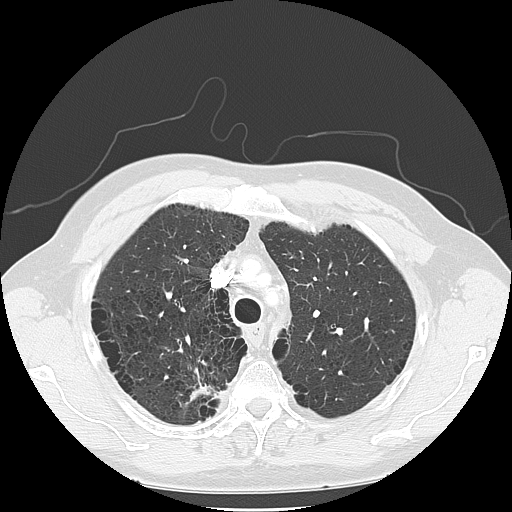
Chest CT, axial plane, 120 kVp, kernel LUNG. Slice 101/133 from the bottom of the scan; thickness 2.50 mm; image width 360 mm.
Pulmonary nodule at left=192, top=383, right=224, bottom=412 (box = that reader's outline on this slice), outlined by one of the four readers; longest diameter on this slice 23.6 mm. That reader's ratings, for the whole nodule: texture 5/5 (solid); margin 3/5; sphericity 3/5 (ovoid); calcification absent; internal structure soft tissue; subtlety 5/5; malignancy likelihood 2/5. Scale key (1–5): texture non-solid→solid, margin indistinct→circumscribed, sphericity linear→round, subtlety extremely subtle→obvious, malignancy likelihood highly unlikely→highly suspicious of cancer. Box edges are in pixels from the top-left corner of the image.